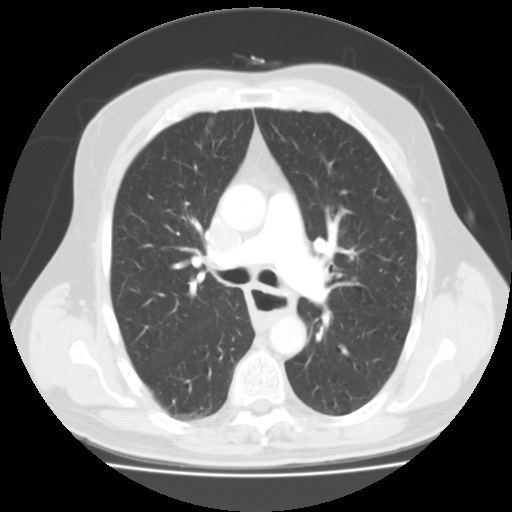
One axial slice (65 of 103, counting up from the lowest) of a chest CT acquired at 135 kVp with the FC01 kernel; the image is 378 mm wide and the slice is 3.00 mm thick.
Pulmonary nodule, outlined by all four readers. Box on this slice left=352, top=275, right=357, bottom=281, the union of the readers' outlines on this slice; the four outlines give a longest diameter on this slice between 3.1 and 5.2 mm. Ratings across the readers, for the whole nodule: texture from 4/5 to 5/5 (solid) across the four readers; margin from 2/5 to 5/5 (circumscribed) across the four readers; sphericity from 3/5 (ovoid) to 5/5 (round) across the four readers; calcification absent, all four readers agreeing; internal structure soft tissue from all four readers; subtlety rated between 1 and 4 out of 5 by the four readers; malignancy likelihood rated between 2 and 3 out of 5 by the four readers. Scale key (1–5): texture non-solid→solid, margin indistinct→circumscribed, sphericity linear→round, subtlety extremely subtle→obvious, malignancy likelihood highly unlikely→highly suspicious of cancer. Box edges are in pixels from the top-left corner of the image.